Axial slice 309 of 458 of a chest CT (slice 1 is the lowest), reconstructed with the STANDARD kernel at 120 kVp; 1.25 mm slice thickness and 320 mm image width.
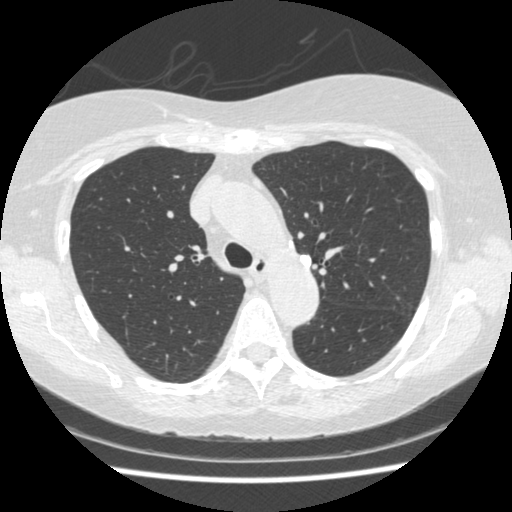
Two pulmonary nodules are outlined on this slice; from the image's left to its right: (1) Pulmonary nodule at left=288, top=240, right=294, bottom=248 (box = that reader's outline on this slice), outlined by one of the four readers; longest diameter on this slice 5.3 mm. Ratings by that reader, for the whole nodule: texture 5/5 (solid); margin 5/5 (circumscribed); sphericity 4/5; calcification solid calcification; internal structure soft tissue; subtlety 4/5; malignancy likelihood 1/5. (2) Pulmonary nodule outlined by one of the four readers; box left=300, top=254, right=312, bottom=268 (that reader's outline on this slice); longest diameter on this slice 9.5 mm. That reader's ratings, for the whole nodule: texture 5/5 (solid); margin 5/5 (circumscribed); sphericity 5/5 (round); calcification solid calcification; internal structure soft tissue; subtlety 4/5; malignancy likelihood 1/5. Scale key (1–5): texture non-solid→solid, margin indistinct→circumscribed, sphericity linear→round, subtlety extremely subtle→obvious, malignancy likelihood highly unlikely→highly suspicious of cancer. Box edges are in pixels from the top-left corner of the image.